Axial chest CT slice 249 of 292 (counted from the lowest slice); tube voltage 120 kVp, convolution kernel STANDARD; slices 2.50 mm thick, image width 330 mm.
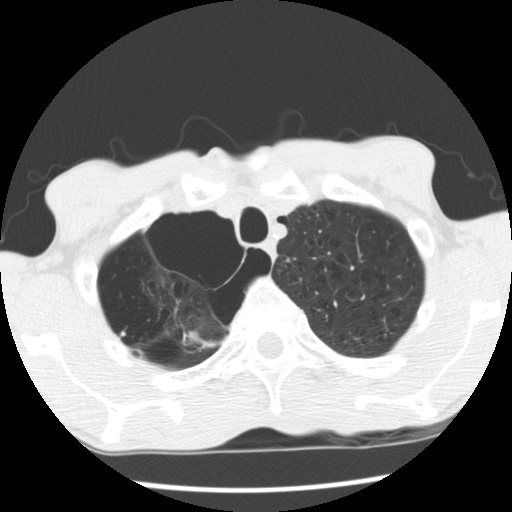
Pulmonary nodule at left=120, top=331, right=125, bottom=337 (box = that reader's outline on this slice), outlined by one of the four readers; longest diameter on this slice 4.6 mm. That reader's ratings, for the whole nodule: texture 5/5 (solid); margin 5/5 (circumscribed); sphericity 5/5 (round); calcification solid calcification; internal structure soft tissue; subtlety 4/5; malignancy likelihood 1/5. Scale key (1–5): texture non-solid→solid, margin indistinct→circumscribed, sphericity linear→round, subtlety extremely subtle→obvious, malignancy likelihood highly unlikely→highly suspicious of cancer. Box edges are in pixels from the top-left corner of the image.